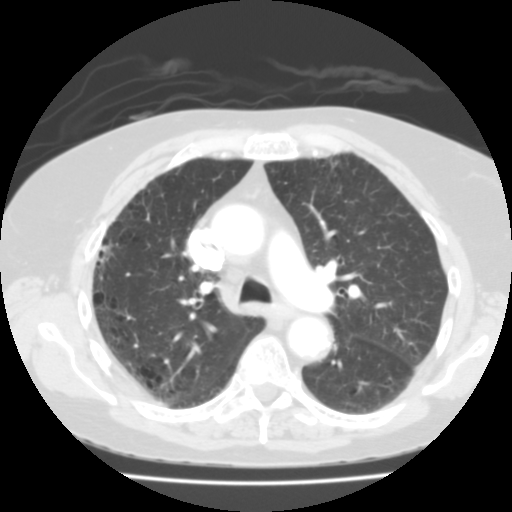
Axial slice 89 of 136 of a chest CT (slice 1 is the lowest), reconstructed with the FC03 kernel at 135 kVp; 2.00 mm slice thickness and 330 mm image width.
Pulmonary nodule outlined by one of the four readers; box left=102, top=246, right=107, bottom=252 (that reader's outline on this slice); longest diameter on this slice 4.6 mm. Ratings by that reader, for the whole nodule: texture 1/5 (non-solid); margin 2/5; sphericity 5/5 (round); calcification absent; internal structure soft tissue; subtlety 1/5; malignancy likelihood 2/5. Scale key (1–5): texture non-solid→solid, margin indistinct→circumscribed, sphericity linear→round, subtlety extremely subtle→obvious, malignancy likelihood highly unlikely→highly suspicious of cancer. Box edges are in pixels from the top-left corner of the image.